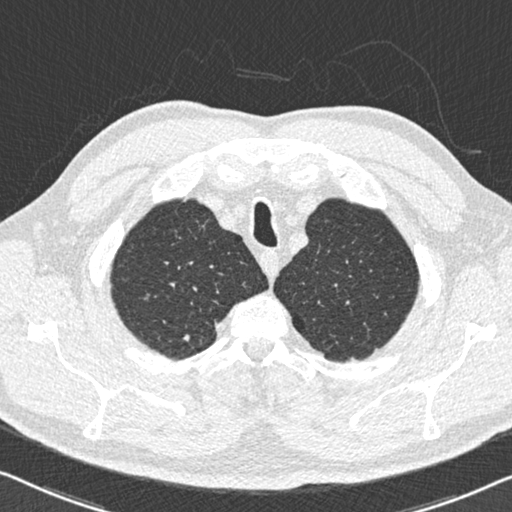
Axial chest CT slice 503 of 558 (counted from the lowest slice); 0.75 mm thick, image width 332 mm. Pulmonary nodule, outlined by all four readers. Box on this slice left=182, top=333, right=191, bottom=342, the union of the readers' outlines on this slice; longest diameter on this slice 4.6 mm on average over the four outlines (3.8–6.2 mm). The readers' prevailing ratings and who disagreed, for the whole nodule: texture 5/5 (solid) by three of four readers; the rest gave 4/5 (one); margin split among the readers: 4/5 (two), 5/5 (circumscribed) (two); sphericity 3/5 (ovoid) by two of four readers; the rest gave 2/5 (one), 5/5 (round) (one); calcification absent by three of four readers, solid calcification (one); internal structure soft tissue, all four readers agreeing; subtlety 3/5 by two of four readers; the rest gave 4/5 (one), 5/5 (one); malignancy likelihood 2/5 by two of four readers; the rest gave 1/5 (one), 3/5 (one). Scale key (1–5): texture non-solid→solid, margin indistinct→circumscribed, sphericity linear→round, subtlety extremely subtle→obvious, malignancy likelihood highly unlikely→highly suspicious of cancer. Box edges are in pixels from the top-left corner of the image.
Tube voltage 120 kVp; convolution kernel B30f.